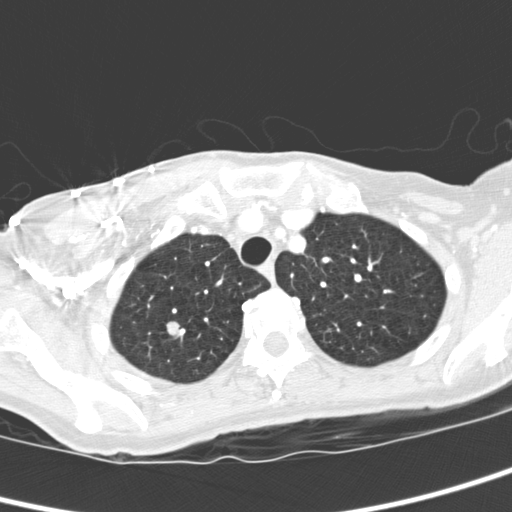
Chest CT, axial plane, 120 kVp, kernel D. Slice 268/321 from the bottom of the scan; thickness 2.00 mm; image width 285 mm.
Pulmonary nodule at left=166, top=320, right=180, bottom=336 (box = the union of the readers' outlines on this slice), outlined by all four readers; the four outlines give a longest diameter on this slice between 7.4 and 9.3 mm. The readers' ratings, as ranges where they differ, for the whole nodule: texture 5/5 (solid) from all four readers; margin from 4/5 to 5/5 (circumscribed) across the four readers; sphericity from 3/5 (ovoid) to 4/5 across the four readers; calcification absent from all four readers; internal structure soft tissue from all four readers; subtlety 4–5/5 (the readers disagree); malignancy likelihood from 3/5 to 5/5 across the four readers. Scale key (1–5): texture non-solid→solid, margin indistinct→circumscribed, sphericity linear→round, subtlety extremely subtle→obvious, malignancy likelihood highly unlikely→highly suspicious of cancer. Box edges are in pixels from the top-left corner of the image.